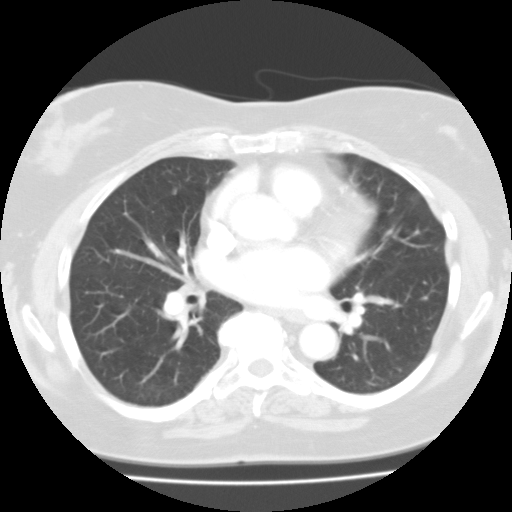
Axial chest CT slice 55 of 105 (counted from the lowest slice); tube voltage 135 kVp, convolution kernel FC01; slices 3.00 mm thick, image width 328 mm.
This slice carries no reader outline of a nodule 3 mm or larger.